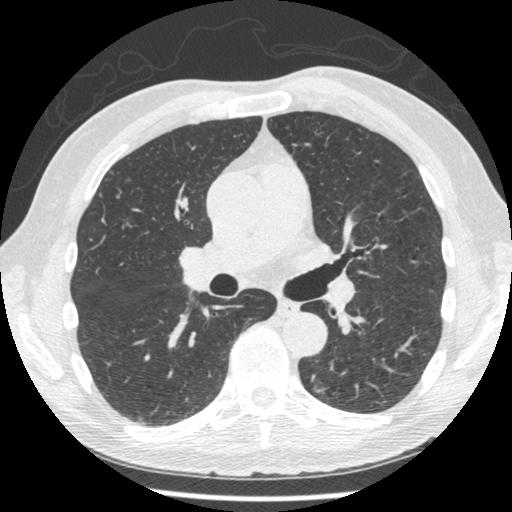
Chest CT, axial plane, 120 kVp, kernel STANDARD. Slice 267/481 from the bottom of the scan; thickness 1.25 mm; image width 340 mm.
Pulmonary nodule, outlined by three of the four readers, one of them on this slice. Box on this slice left=312, top=383, right=326, bottom=392, the one reader's outline on this slice; longest diameter on this slice 9.8 mm. The readers' ratings, as ranges where they differ, for the whole nodule: texture from 2/5 to 4/5 across the three readers; margin from 2/5 to 4/5 across the three readers; sphericity from 2/5 to 4/5 across the three readers; calcification absent, all three readers agreeing; internal structure soft tissue, all three readers agreeing; subtlety 3–4/5 (the readers disagree); malignancy likelihood from 1/5 to 3/5 across the three readers. Scale key (1–5): texture non-solid→solid, margin indistinct→circumscribed, sphericity linear→round, subtlety extremely subtle→obvious, malignancy likelihood highly unlikely→highly suspicious of cancer. Box edges are in pixels from the top-left corner of the image.